Axial chest CT slice 188 of 241 (counted from the lowest slice); tube voltage 120 kVp, convolution kernel BONE; slices 1.25 mm thick, image width 302 mm.
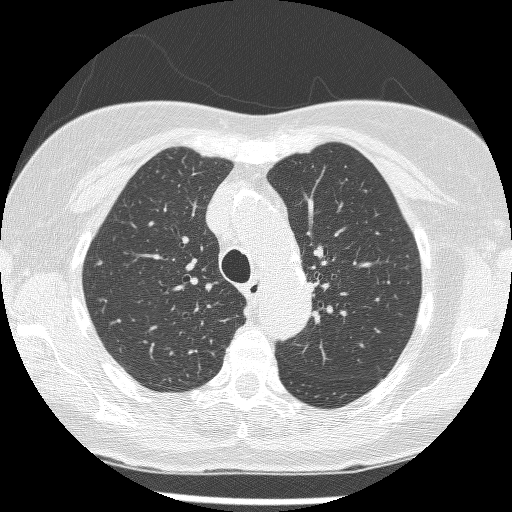
Pulmonary nodule at left=94, top=259, right=103, bottom=267 (box = that reader's outline on this slice), outlined by one of the four readers; longest diameter on this slice 6.7 mm. That reader's ratings, for the whole nodule: texture 3/5 (part-solid); margin 1/5 (indistinct); sphericity 4/5; calcification absent; internal structure soft tissue; subtlety 3/5; malignancy likelihood 3/5. Scale key (1–5): texture non-solid→solid, margin indistinct→circumscribed, sphericity linear→round, subtlety extremely subtle→obvious, malignancy likelihood highly unlikely→highly suspicious of cancer. Box edges are in pixels from the top-left corner of the image.